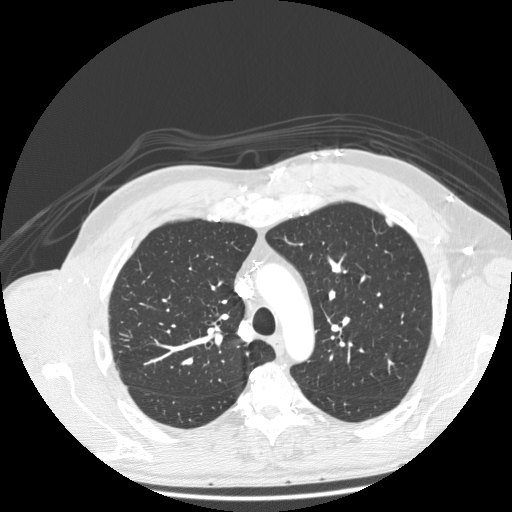
Slice 176/238 of a chest CT, counting up from the lowest; image width 380 mm, slice thickness 1.25 mm. Pulmonary nodule outlined by one of the four readers; box left=385, top=218, right=391, bottom=227 (that reader's outline on this slice); longest diameter on this slice 8.0 mm. Ratings by that reader, for the whole nodule: texture 5/5 (solid); margin 5/5 (circumscribed); sphericity 2/5; calcification absent; internal structure soft tissue; subtlety 4/5; malignancy likelihood 1/5. Scale key (1–5): texture non-solid→solid, margin indistinct→circumscribed, sphericity linear→round, subtlety extremely subtle→obvious, malignancy likelihood highly unlikely→highly suspicious of cancer. Box edges are in pixels from the top-left corner of the image.
Acquired at 120 kVp and reconstructed with the STANDARD kernel.